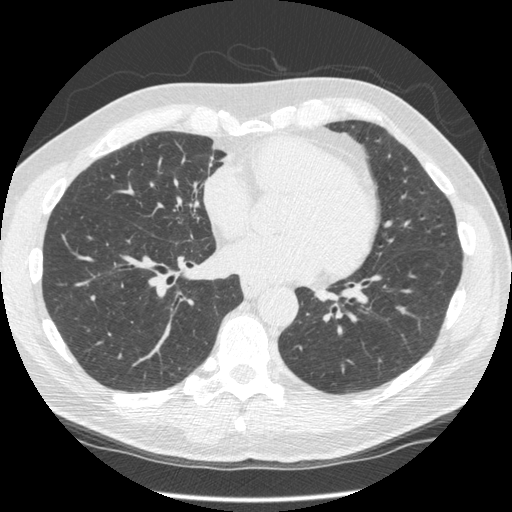
Axial chest CT slice 219 of 545 (counted from the lowest slice); tube voltage 120 kVp, convolution kernel STANDARD; slices 1.25 mm thick, image width 360 mm.
No nodule of 3 mm or larger was outlined by any of the four readers on this slice.